Axial chest CT slice 75 of 421 (counted from the lowest slice); tube voltage 120 kVp, convolution kernel STANDARD; slices 1.25 mm thick, image width 360 mm.
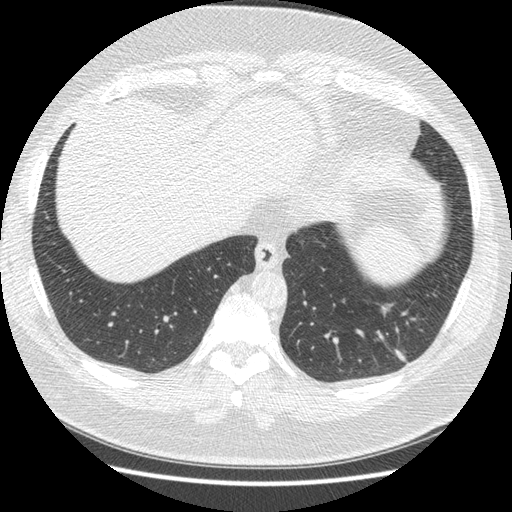
Pulmonary nodule at left=382, top=303, right=408, bottom=362 (box = the union of the readers' outlines on this slice), outlined four times (the source holds four more outlines, not used); longest diameter on this slice 5.0–44.3 mm across the four outlines. The readers' ratings, as ranges where they differ, for the whole nodule: texture from 4/5 to 5/5 (solid) across the four readers; margin from 3/5 to 4/5 across the four readers; sphericity from 2/5 to 4/5 across the four readers; calcification absent, all four readers agreeing; internal structure soft tissue from all four readers; subtlety rated between 4 and 5 out of 5 by the four readers; malignancy likelihood rated between 2 and 5 out of 5 by the four readers. Scale key (1–5): texture non-solid→solid, margin indistinct→circumscribed, sphericity linear→round, subtlety extremely subtle→obvious, malignancy likelihood highly unlikely→highly suspicious of cancer. Box edges are in pixels from the top-left corner of the image.